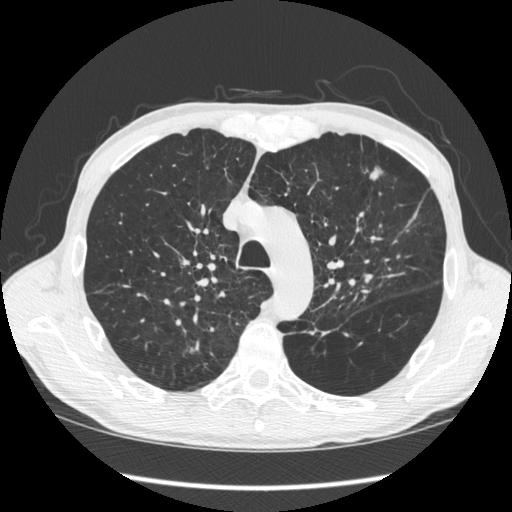
One axial slice (421 of 583, counting up from the lowest) of a chest CT acquired at 120 kVp with the STANDARD kernel; the image is 360 mm wide and the slice is 1.25 mm thick.
Pulmonary nodule, outlined by all four readers. Box on this slice left=368, top=166, right=384, bottom=181, the union of the readers' outlines on this slice; the four outlines give a longest diameter on this slice between 10.1 and 12.1 mm. Ratings across the readers, for the whole nodule: texture 5/5 (solid) from all four readers; margin from 3/5 to 5/5 (circumscribed) across the four readers; sphericity from 2/5 to 5/5 (round) across the four readers; calcification absent from all four readers; internal structure soft tissue, all four readers agreeing; subtlety 3–5/5 (the readers disagree); malignancy likelihood from 2/5 to 5/5 across the four readers. Scale key (1–5): texture non-solid→solid, margin indistinct→circumscribed, sphericity linear→round, subtlety extremely subtle→obvious, malignancy likelihood highly unlikely→highly suspicious of cancer. Box edges are in pixels from the top-left corner of the image.